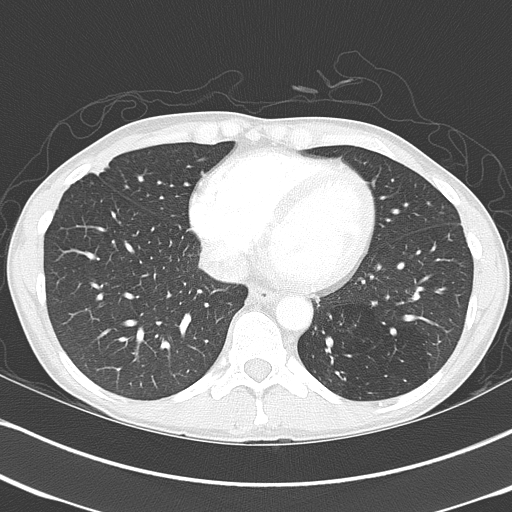
One axial slice (153 of 368, counting up from the lowest) of a chest CT acquired at 120 kVp with the B70f kernel; the image is 319 mm wide and the slice is 2.00 mm thick.
Pulmonary nodule, outlined by all four readers, one of them on this slice. Box on this slice left=91, top=163, right=108, bottom=174, the one reader's outline on this slice; longest diameter on this slice 11.7 mm. Ratings, median across the readers with their spread, for the whole nodule: texture 5/5 (solid) from all four readers; margin 4/5 at the median of four readers, spread 2/5 to 5/5 (circumscribed); sphericity 3/5 (ovoid) at the median of four readers, spread 2/5 to 3/5 (ovoid); calcification split among the readers: laminated calcification (one), absent (one), popcorn calcification (one), non-central calcification (one); internal structure soft tissue, all four readers agreeing; subtlety 5/5, all four readers agreeing; median malignancy likelihood 3/5 (readers ranged 1–5). Scale key (1–5): texture non-solid→solid, margin indistinct→circumscribed, sphericity linear→round, subtlety extremely subtle→obvious, malignancy likelihood highly unlikely→highly suspicious of cancer. Box edges are in pixels from the top-left corner of the image.